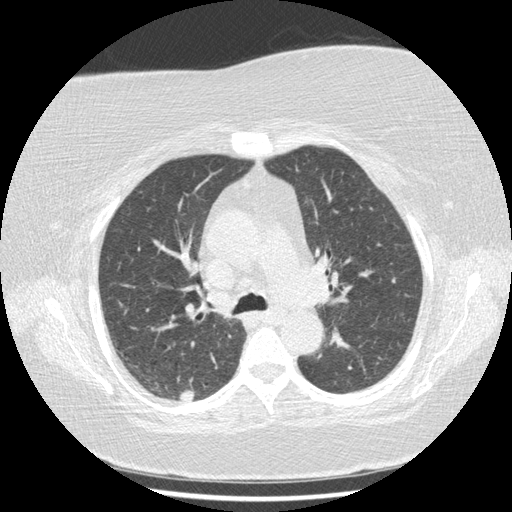
Axial chest CT slice 291 of 417 (counted from the lowest slice); tube voltage 120 kVp, convolution kernel STANDARD; slices 1.25 mm thick, image width 360 mm.
Pulmonary nodule outlined by all four readers; box left=179, top=390, right=195, bottom=402 (the union of the readers' outlines on this slice); longest diameter on this slice 11.0 mm on average over the four outlines (10.1–12.3 mm). Ratings, by the readers' most common answer with dissent counted, for the whole nodule: texture 5/5 (solid) from all four readers; most readers (three of four) put margin at 5/5 (circumscribed), others 4/5 (one); sphericity 5/5 (round) by two of four readers; the rest gave 3/5 (ovoid) (one), 4/5 (one); calcification absent from all four readers; internal structure soft tissue from all four readers; subtlety 5/5 by two of four readers; the rest gave 3/5 (one), 4/5 (one); malignancy likelihood 4/5 by two of four readers; the rest gave 2/5 (one), 3/5 (one). Scale key (1–5): texture non-solid→solid, margin indistinct→circumscribed, sphericity linear→round, subtlety extremely subtle→obvious, malignancy likelihood highly unlikely→highly suspicious of cancer. Box edges are in pixels from the top-left corner of the image.